Axial chest CT slice 86 of 244 (counted from the lowest slice); tube voltage 120 kVp, convolution kernel BONE; slices 1.25 mm thick, image width 345 mm.
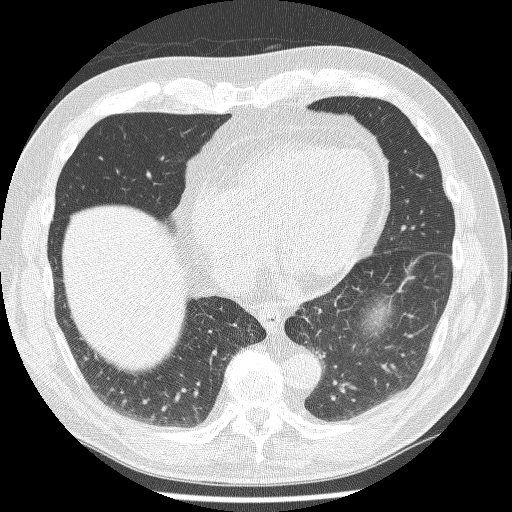
Pulmonary nodule outlined by all four readers; box left=418, top=174, right=424, bottom=179 (the union of the readers' outlines on this slice); the four outlines give a longest diameter on this slice between 3.0 and 4.3 mm. The readers' ratings, as ranges where they differ, for the whole nodule: texture from 4/5 to 5/5 (solid) across the four readers; margin from 2/5 to 5/5 (circumscribed) across the four readers; sphericity from 2/5 to 4/5 across the four readers; calcification absent from all four readers; internal structure soft tissue from all four readers; subtlety from 3/5 to 5/5 across the four readers; malignancy likelihood rated between 2 and 3 out of 5 by the four readers. Scale key (1–5): texture non-solid→solid, margin indistinct→circumscribed, sphericity linear→round, subtlety extremely subtle→obvious, malignancy likelihood highly unlikely→highly suspicious of cancer. Box edges are in pixels from the top-left corner of the image.